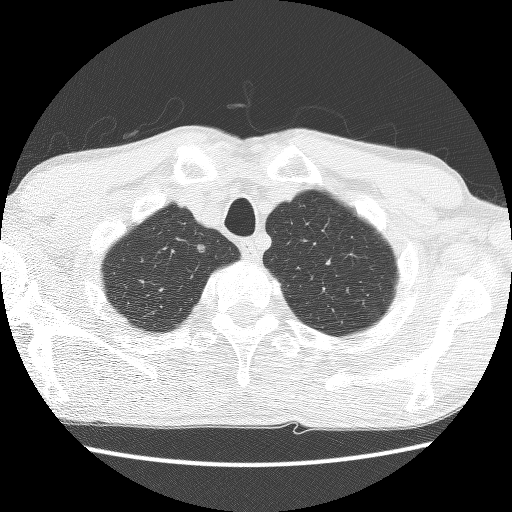
Slice 118/136 of a chest CT, counting up from the lowest; image width 331 mm, slice thickness 2.50 mm. Pulmonary nodule outlined by all four readers; box left=196, top=243, right=205, bottom=253 (the union of the readers' outlines on this slice); the four outlines give a longest diameter on this slice between 5.6 and 7.3 mm. The readers' ratings, as ranges where they differ, for the whole nodule: texture from 2/5 to 3/5 (part-solid) across the four readers; margin from 2/5 to 5/5 (circumscribed) across the four readers; sphericity from 3/5 (ovoid) to 5/5 (round) across the four readers; calcification absent from all four readers; internal structure soft tissue, all four readers agreeing; subtlety from 3/5 to 5/5 across the four readers; malignancy likelihood from 2/5 to 3/5 across the four readers. Scale key (1–5): texture non-solid→solid, margin indistinct→circumscribed, sphericity linear→round, subtlety extremely subtle→obvious, malignancy likelihood highly unlikely→highly suspicious of cancer. Box edges are in pixels from the top-left corner of the image.
Acquired at 140 kVp and reconstructed with the BONE kernel.